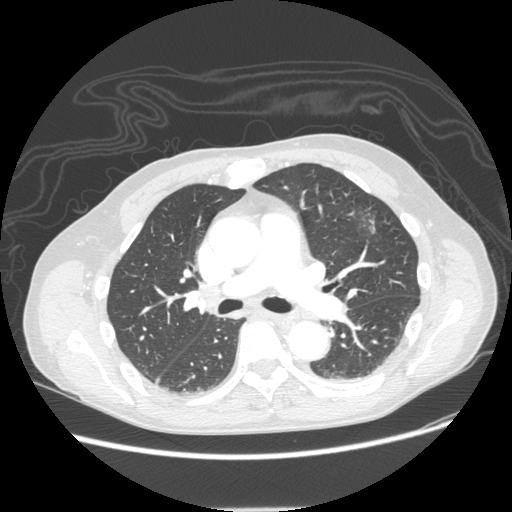
Axial chest CT slice 130 of 232 (counted from the lowest slice); tube voltage 120 kVp, convolution kernel STANDARD; slices 1.25 mm thick, image width 380 mm.
Pulmonary nodule outlined by one of the four readers; box left=359, top=212, right=375, bottom=232 (that reader's outline on this slice); longest diameter on this slice 17.7 mm. Ratings by that reader, for the whole nodule: texture 1/5 (non-solid); margin 1/5 (indistinct); sphericity 4/5; calcification absent; internal structure soft tissue; subtlety 2/5; malignancy likelihood 2/5. Scale key (1–5): texture non-solid→solid, margin indistinct→circumscribed, sphericity linear→round, subtlety extremely subtle→obvious, malignancy likelihood highly unlikely→highly suspicious of cancer. Box edges are in pixels from the top-left corner of the image.